Axial chest CT slice 490 of 764 (counted from the lowest slice); tube voltage 120 kVp, convolution kernel B31f; slices 1.00 mm thick, image width 331 mm.
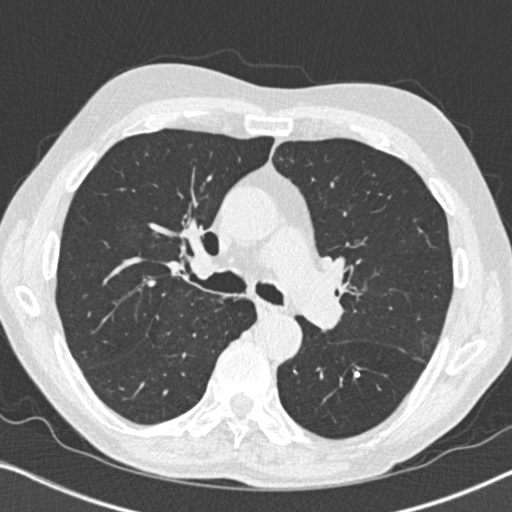
Pulmonary nodule outlined by two of the four readers; box left=354, top=371, right=360, bottom=378 (the union of the readers' outlines on this slice); the two outlines give a longest diameter on this slice between 4.1 and 4.9 mm. The readers' ratings, as ranges where they differ, for the whole nodule: texture 5/5 (solid) from both readers; margin 5/5 (circumscribed) from both readers; sphericity from 4/5 to 5/5 (round) across the two readers; calcification solid calcification, both readers agreeing; internal structure soft tissue from both readers; subtlety 5/5 from both readers; malignancy likelihood 1/5, both readers agreeing. Scale key (1–5): texture non-solid→solid, margin indistinct→circumscribed, sphericity linear→round, subtlety extremely subtle→obvious, malignancy likelihood highly unlikely→highly suspicious of cancer. Box edges are in pixels from the top-left corner of the image.